Axial slice 40 of 421 of a chest CT (slice 1 is the lowest), reconstructed with the STANDARD kernel at 120 kVp; 1.25 mm slice thickness and 360 mm image width.
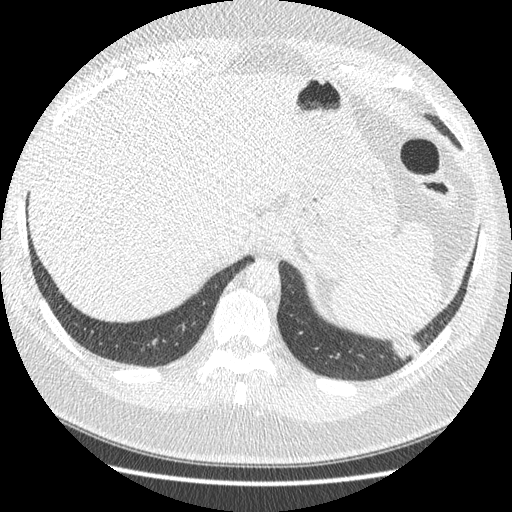
Pulmonary nodule at left=391, top=335, right=422, bottom=360 (box = the union of the readers' outlines on this slice), outlined four times (the source holds four more outlines, not used); longest diameter on this slice 21.5 mm on average over the four outlines (20.7–22.5 mm). The readers' prevailing ratings and who disagreed, for the whole nodule: most readers (three of four) put texture at 5/5 (solid), others 4/5 (one); margin 4/5 by three of four readers; the rest gave 3/5 (one); sphericity 2/5 by two of four readers; the rest gave 3/5 (ovoid) (one), 4/5 (one); calcification absent from all four readers; internal structure soft tissue from all four readers; subtlety 5/5 by three of four readers; the rest gave 4/5 (one); malignancy likelihood split among the readers: 2/5 (one), 3/5 (one), 4/5 (one), 5/5 (one). Scale key (1–5): texture non-solid→solid, margin indistinct→circumscribed, sphericity linear→round, subtlety extremely subtle→obvious, malignancy likelihood highly unlikely→highly suspicious of cancer. Box edges are in pixels from the top-left corner of the image.